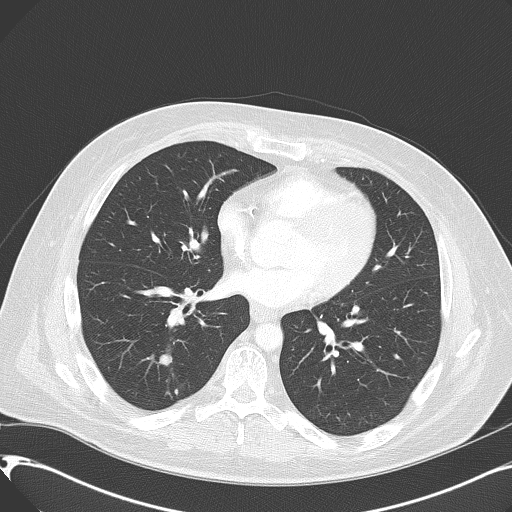
Axial slice 246 of 416 of a chest CT (slice 1 is the lowest), reconstructed with the B70f kernel at 120 kVp; 2.00 mm slice thickness and 370 mm image width.
Pulmonary nodule at left=160, top=354, right=172, bottom=366 (box = the union of the readers' outlines on this slice), outlined by two of the four readers; longest diameter on this slice 9.8 mm on average over the two outlines (9.7–9.8 mm). Ratings, by the readers' most common answer with dissent counted, for the whole nodule: texture 5/5 (solid), both readers agreeing; margin split among the readers: 4/5 (one), 5/5 (circumscribed) (one); sphericity 4/5 from both readers; calcification absent, both readers agreeing; internal structure soft tissue from both readers; subtlety split among the readers: 4/5 (one), 5/5 (one); malignancy likelihood split among the readers: 4/5 (one), 5/5 (one). Scale key (1–5): texture non-solid→solid, margin indistinct→circumscribed, sphericity linear→round, subtlety extremely subtle→obvious, malignancy likelihood highly unlikely→highly suspicious of cancer. Box edges are in pixels from the top-left corner of the image.